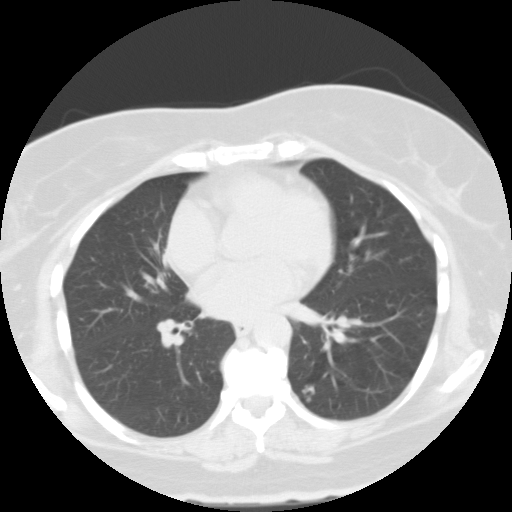
Axial chest CT slice 52 of 105 (counted from the lowest slice); 3.00 mm thick, image width 336 mm. Pulmonary nodule at left=301, top=385, right=316, bottom=404 (box = the union of the readers' outlines on this slice), outlined by all four readers; longest diameter on this slice 11.7 mm on average over the four outlines (10.0–13.5 mm). Ratings, by the readers' most common answer with dissent counted, for the whole nodule: texture 5/5 (solid) by two of four readers; the rest gave 2/5 (one), 4/5 (one); margin 4/5 by two of four readers; the rest gave 2/5 (one), 5/5 (circumscribed) (one); sphericity 2/5 by two of four readers; the rest gave 3/5 (ovoid) (one), 5/5 (round) (one); calcification absent, all four readers agreeing; internal structure soft tissue, all four readers agreeing; subtlety 5/5 by two of four readers; the rest gave 2/5 (one), 4/5 (one); malignancy likelihood 3/5 by three of four readers; the rest gave 1/5 (one). Scale key (1–5): texture non-solid→solid, margin indistinct→circumscribed, sphericity linear→round, subtlety extremely subtle→obvious, malignancy likelihood highly unlikely→highly suspicious of cancer. Box edges are in pixels from the top-left corner of the image.
Scan settings: 135 kVp, FC01 reconstruction kernel.